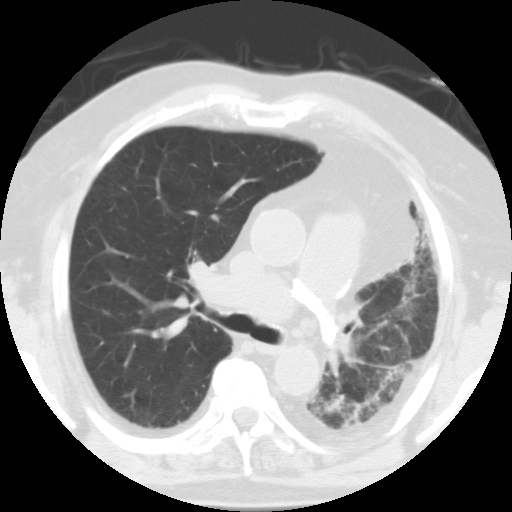
One axial slice (73 of 113, counting up from the lowest) of a chest CT acquired at 135 kVp with the FC01 kernel; the image is 326 mm wide and the slice is 3.00 mm thick.
Pulmonary nodule, outlined by two of the four readers, one of them on this slice. Box on this slice left=109, top=258, right=127, bottom=273, the one reader's outline on this slice; longest diameter on this slice 11.7 mm. Median ratings and the readers' spread, for the whole nodule: texture 1/5 (non-solid), both readers agreeing; margin 1.5/5 at the median of two readers, spread 1/5 (indistinct) to 2/5; median sphericity 4.5/5 (readers ranged 4/5 to 5/5 (round)); calcification absent from both readers; internal structure soft tissue, both readers agreeing; subtlety 1/5 from both readers; malignancy likelihood 3/5, both readers agreeing. Scale key (1–5): texture non-solid→solid, margin indistinct→circumscribed, sphericity linear→round, subtlety extremely subtle→obvious, malignancy likelihood highly unlikely→highly suspicious of cancer. Box edges are in pixels from the top-left corner of the image.